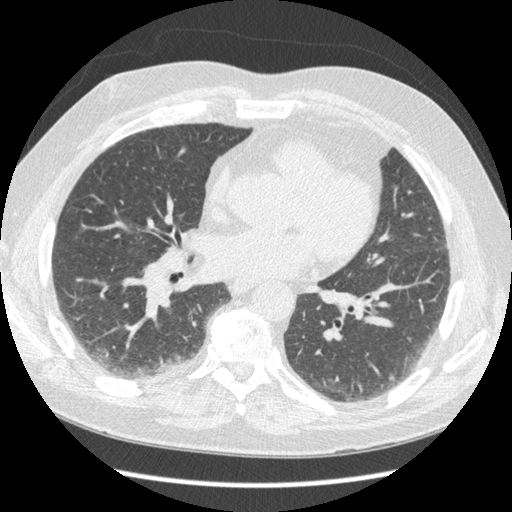
Chest CT, axial plane, 120 kVp, kernel STANDARD. Slice 185/429 from the bottom of the scan; thickness 1.25 mm; image width 360 mm.
Pulmonary nodule, outlined by three of the four readers. Box on this slice left=389, top=376, right=395, bottom=381, the union of the readers' outlines on this slice; median longest diameter on this slice 5.1 mm (readers' outlines 4.1–5.1 mm). Median ratings and the readers' spread, for the whole nodule: texture 5/5 (solid), all three readers agreeing; median margin 5/5 (circumscribed) (readers ranged 4/5 to 5/5 (circumscribed)); sphericity 5/5 (round) at the median of three readers, spread 3/5 (ovoid) to 5/5 (round); calcification: absent (two), non-central calcification (one); internal structure soft tissue, all three readers agreeing; subtlety 4/5 at the median of three readers, spread 2–5; median malignancy likelihood 2/5 (readers ranged 2–4). Scale key (1–5): texture non-solid→solid, margin indistinct→circumscribed, sphericity linear→round, subtlety extremely subtle→obvious, malignancy likelihood highly unlikely→highly suspicious of cancer. Box edges are in pixels from the top-left corner of the image.